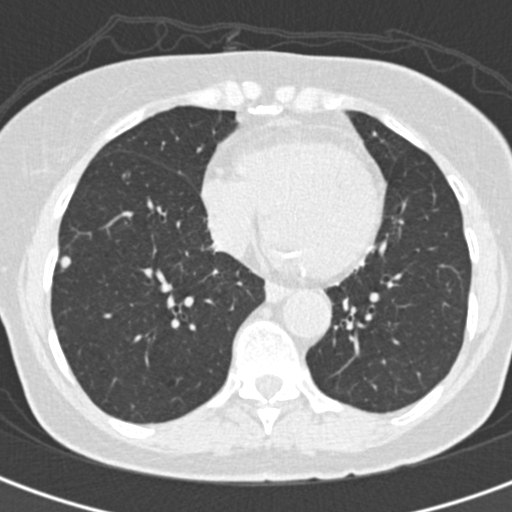
Chest CT, axial plane, 120 kVp, kernel B30f. Slice 77/193 from the bottom of the scan; thickness 2.00 mm; image width 280 mm.
Pulmonary nodule outlined by all four readers; box left=59, top=254, right=71, bottom=269 (the union of the readers' outlines on this slice); longest diameter on this slice 7.7 mm on average over the four outlines (6.9–9.0 mm). Ratings, by the readers' most common answer with dissent counted, for the whole nodule: most readers (three of four) put texture at 5/5 (solid), others 4/5 (one); margin 5/5 (circumscribed) by three of four readers; the rest gave 4/5 (one); most readers (three of four) put sphericity at 4/5, others 5/5 (round) (one); calcification absent from all four readers; internal structure soft tissue, all four readers agreeing; subtlety 4/5 by two of four readers; the rest gave 3/5 (one), 5/5 (one); malignancy likelihood 3/5 by two of four readers; the rest gave 2/5 (one), 4/5 (one). Scale key (1–5): texture non-solid→solid, margin indistinct→circumscribed, sphericity linear→round, subtlety extremely subtle→obvious, malignancy likelihood highly unlikely→highly suspicious of cancer. Box edges are in pixels from the top-left corner of the image.